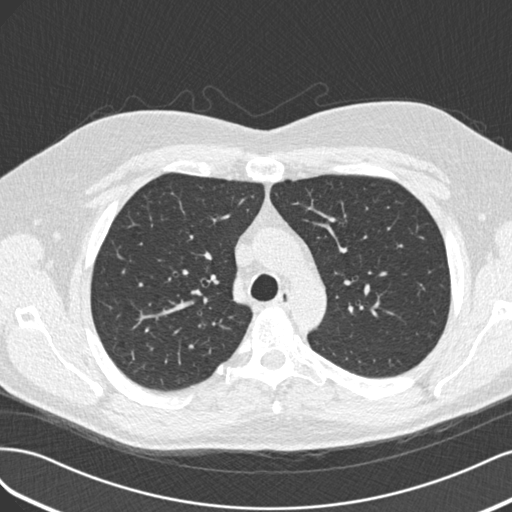
This is axial slice 139 of 193 (slice 1 is the lowest) of a chest CT; the image is 360 mm wide and the slice is 2.00 mm thick. No nodule of 3 mm or larger was outlined by any of the four readers on this slice.
Tube voltage 120 kVp; convolution kernel B30f.